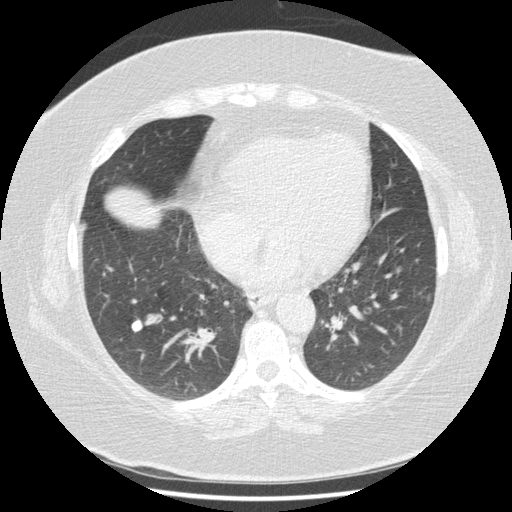
Axial chest CT slice 175 of 417 (counted from the lowest slice); tube voltage 120 kVp, convolution kernel STANDARD; slices 1.25 mm thick, image width 360 mm.
Two pulmonary nodules on this slice, listed from the image's left to its right. (1) Pulmonary nodule at left=130, top=320, right=144, bottom=332 (box = the union of the readers' outlines on this slice), outlined by all four readers; longest diameter on this slice 9.2 mm on average over the four outlines (8.5–10.5 mm). The readers' prevailing ratings and who disagreed, for the whole nodule: texture 5/5 (solid), all four readers agreeing; margin 5/5 (circumscribed), all four readers agreeing; most readers (three of four) put sphericity at 4/5, others 3/5 (ovoid) (one); calcification solid calcification by three of four readers, absent (one); internal structure soft tissue, all four readers agreeing; subtlety 5/5, all four readers agreeing; malignancy likelihood 1/5, all four readers agreeing. (2) Pulmonary nodule, outlined by all four readers, three of them on this slice. Box on this slice left=427, top=294, right=430, bottom=303, the union of the readers' outlines on this slice; longest diameter on this slice 3.3 mm on average over the three outlines (1.0–6.7 mm). Ratings, by the readers' most common answer with dissent counted, for the whole nodule: texture 5/5 (solid), all four readers agreeing; margin split among the readers: 4/5 (two), 5/5 (circumscribed) (two); most readers (three of four) put sphericity at 3/5 (ovoid), others 4/5 (one); calcification absent, all four readers agreeing; internal structure soft tissue from all four readers; most readers (three of four) put subtlety at 5/5, others 4/5 (one); most readers (three of four) put malignancy likelihood at 3/5, others 4/5 (one). Scale key (1–5): texture non-solid→solid, margin indistinct→circumscribed, sphericity linear→round, subtlety extremely subtle→obvious, malignancy likelihood highly unlikely→highly suspicious of cancer. Box edges are in pixels from the top-left corner of the image.